Axial slice 144 of 301 of a chest CT (slice 1 is the lowest), reconstructed with the STANDARD kernel at 120 kVp; 1.25 mm slice thickness and 385 mm image width.
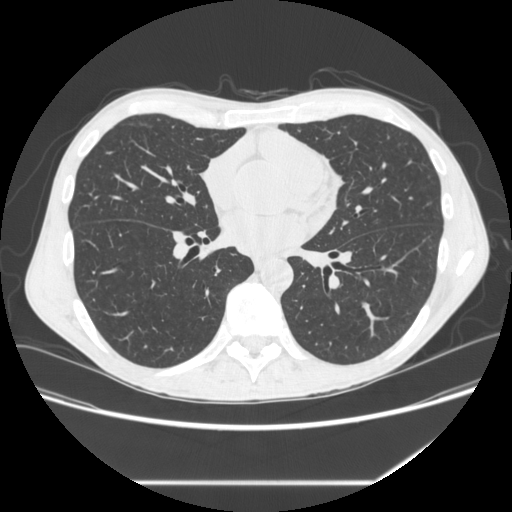
None of the four readers outlined a nodule of 3 mm or more on this slice.